Chest CT, axial plane, 120 kVp, kernel B45f. Slice 268/327 from the bottom of the scan; thickness 1.00 mm; image width 280 mm.
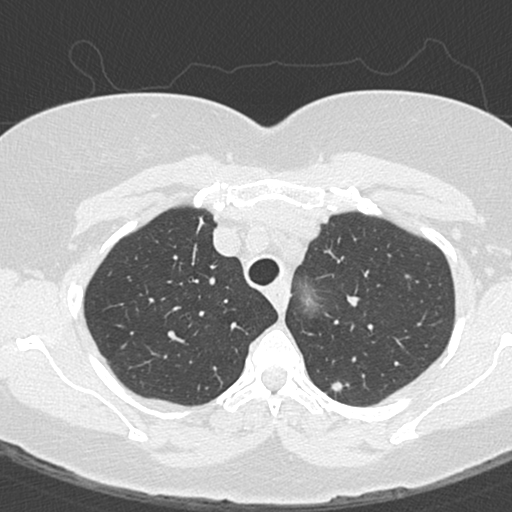
Two pulmonary nodules on this slice, listed from the image's left to its right. (1) Pulmonary nodule outlined by three of the four readers; box left=330, top=381, right=343, bottom=397 (the union of the readers' outlines on this slice); median longest diameter on this slice 7.1 mm (readers' outlines 6.9–9.0 mm). Median ratings and the readers' spread, for the whole nodule: texture 5/5 (solid) from all three readers; median margin 5/5 (circumscribed) (readers ranged 4/5 to 5/5 (circumscribed)); median sphericity 4/5 (readers ranged 3/5 (ovoid) to 5/5 (round)); calcification absent, all three readers agreeing; internal structure soft tissue from all three readers; subtlety 4/5 at the median of three readers, spread 3–4; median malignancy likelihood 4/5 (readers ranged 2–4). (2) Pulmonary nodule outlined by one of the four readers; box left=405, top=275, right=410, bottom=278 (that reader's outline on this slice); longest diameter on this slice 3.2 mm. That reader's ratings, for the whole nodule: texture 5/5 (solid); margin 4/5; sphericity 5/5 (round); calcification absent; internal structure soft tissue; subtlety 2/5; malignancy likelihood 3/5. Scale key (1–5): texture non-solid→solid, margin indistinct→circumscribed, sphericity linear→round, subtlety extremely subtle→obvious, malignancy likelihood highly unlikely→highly suspicious of cancer. Box edges are in pixels from the top-left corner of the image.